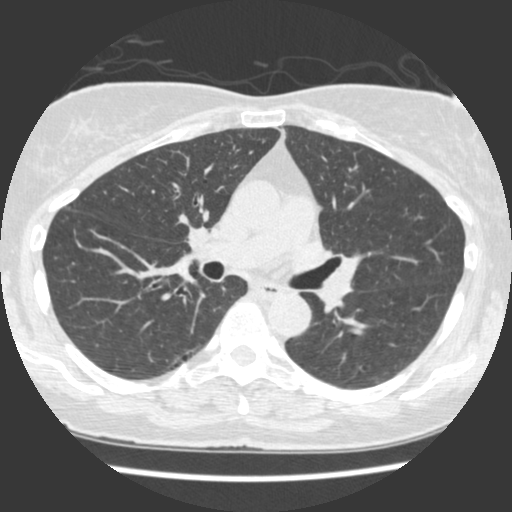
Axial slice 224 of 429 of a chest CT (slice 1 is the lowest), reconstructed with the STANDARD kernel at 120 kVp; 1.25 mm slice thickness and 300 mm image width.
Pulmonary nodule outlined by one of the four readers; box left=282, top=129, right=285, bottom=137 (that reader's outline on this slice); longest diameter on this slice 5.0 mm. That reader's ratings, for the whole nodule: texture 5/5 (solid); margin 2/5; sphericity 2/5; calcification absent; internal structure soft tissue; subtlety 2/5; malignancy likelihood 1/5. Scale key (1–5): texture non-solid→solid, margin indistinct→circumscribed, sphericity linear→round, subtlety extremely subtle→obvious, malignancy likelihood highly unlikely→highly suspicious of cancer. Box edges are in pixels from the top-left corner of the image.